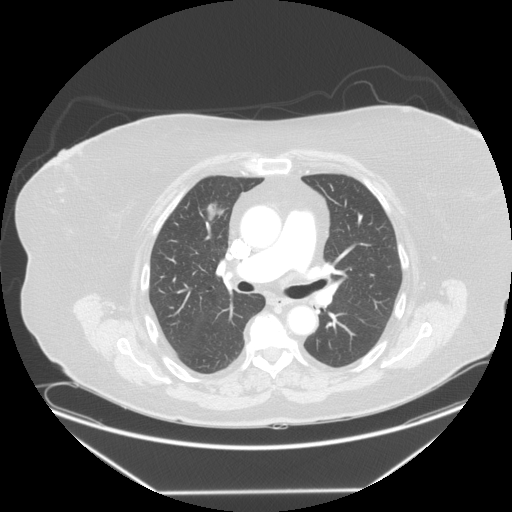
Axial slice 86 of 139 of a chest CT (slice 1 is the lowest), reconstructed with the STANDARD kernel at 120 kVp; 2.50 mm slice thickness and 460 mm image width.
Pulmonary nodule at left=207, top=200, right=224, bottom=221 (box = the union of the readers' outlines on this slice), outlined by three of the four readers; the three outlines give a longest diameter on this slice between 16.2 and 19.4 mm. The readers' ratings, as ranges where they differ, for the whole nodule: texture 5/5 (solid), all three readers agreeing; margin from 4/5 to 5/5 (circumscribed) across the three readers; sphericity from 3/5 (ovoid) to 5/5 (round) across the three readers; calcification absent from all three readers; internal structure soft tissue, all three readers agreeing; subtlety 5/5 from all three readers; malignancy likelihood from 3/5 to 5/5 across the three readers. Scale key (1–5): texture non-solid→solid, margin indistinct→circumscribed, sphericity linear→round, subtlety extremely subtle→obvious, malignancy likelihood highly unlikely→highly suspicious of cancer. Box edges are in pixels from the top-left corner of the image.